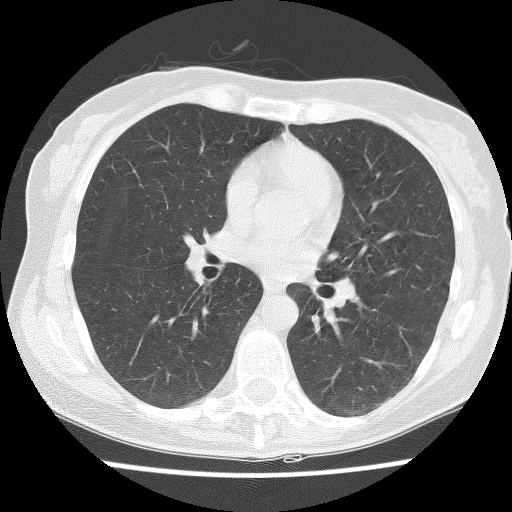
Axial chest CT slice 65 of 122 (counted from the lowest slice); 2.50 mm thick, image width 299 mm. The readers outlined no nodule of 3 mm or more on this slice.
Acquired at 140 kVp and reconstructed with the BONE kernel.